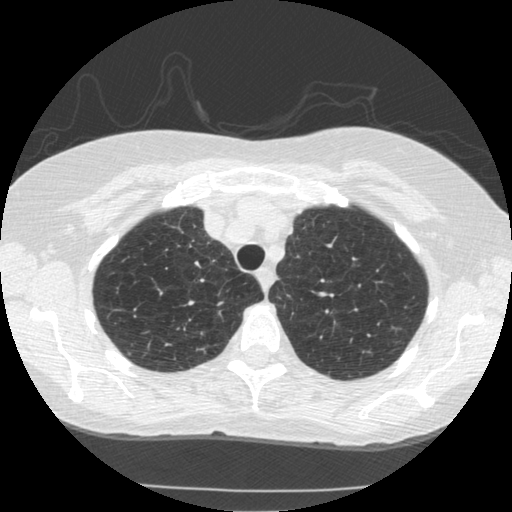
One axial slice (407 of 519, counting up from the lowest) of a chest CT acquired at 120 kVp with the STANDARD kernel; the image is 330 mm wide and the slice is 1.25 mm thick.
Pulmonary nodule, outlined by one of the four readers. Box on this slice left=127, top=352, right=132, bottom=356, that reader's outline on this slice; longest diameter on this slice 3.8 mm. That reader's ratings, for the whole nodule: texture 5/5 (solid); margin 5/5 (circumscribed); sphericity 4/5; calcification absent; internal structure soft tissue; subtlety 5/5; malignancy likelihood 3/5. Scale key (1–5): texture non-solid→solid, margin indistinct→circumscribed, sphericity linear→round, subtlety extremely subtle→obvious, malignancy likelihood highly unlikely→highly suspicious of cancer. Box edges are in pixels from the top-left corner of the image.